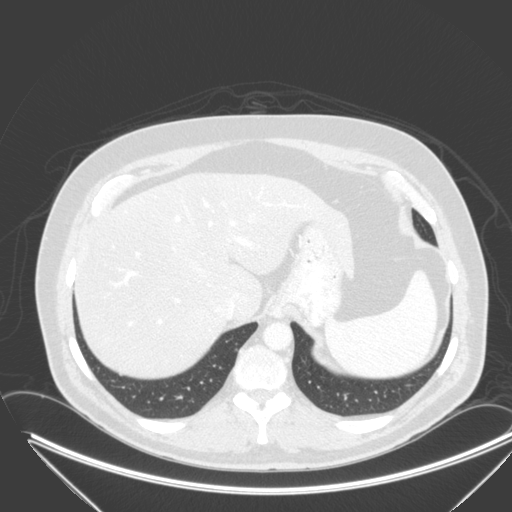
Axial chest CT slice 61 of 315 (counted from the lowest slice); tube voltage 120 kVp, convolution kernel B; slices 2.00 mm thick, image width 425 mm.
Pulmonary nodule outlined by all four readers, one of them on this slice; box left=234, top=347, right=237, bottom=351 (the one reader's outline on this slice); longest diameter on this slice 3.7 mm. Ratings across the readers, for the whole nodule: texture 5/5 (solid), all four readers agreeing; margin 5/5 (circumscribed), all four readers agreeing; sphericity from 4/5 to 5/5 (round) across the four readers; calcification: solid calcification (three), absent (one); internal structure soft tissue from all four readers; subtlety rated between 1 and 5 out of 5 by the four readers; malignancy likelihood 1–3/5 (the readers disagree). Scale key (1–5): texture non-solid→solid, margin indistinct→circumscribed, sphericity linear→round, subtlety extremely subtle→obvious, malignancy likelihood highly unlikely→highly suspicious of cancer. Box edges are in pixels from the top-left corner of the image.